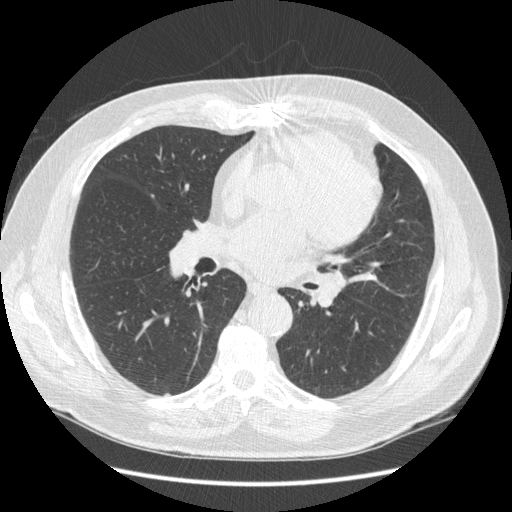
Axial chest CT slice 233 of 462 (counted from the lowest slice); tube voltage 120 kVp, convolution kernel STANDARD; slices 1.25 mm thick, image width 380 mm.
This slice carries no reader outline of a nodule 3 mm or larger.